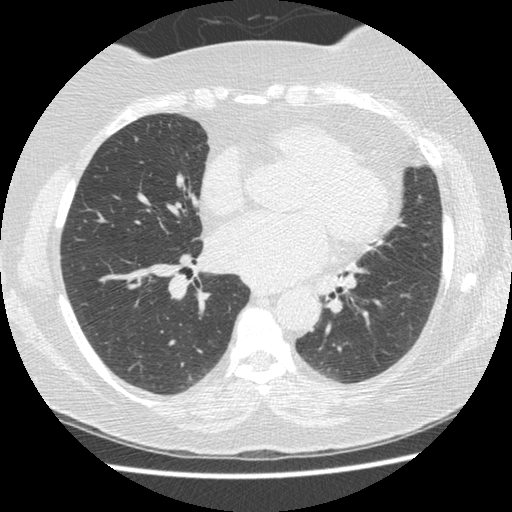
Chest CT, axial plane, 120 kVp, kernel STANDARD. Slice 240/474 from the bottom of the scan; thickness 1.25 mm; image width 330 mm.
Pulmonary nodule, outlined by two of the four readers. Box on this slice left=133, top=136, right=139, bottom=142, the union of the readers' outlines on this slice; longest diameter on this slice 3.5–4.6 mm across the two outlines. The readers' ratings, as ranges where they differ, for the whole nodule: texture from 2/5 to 5/5 (solid) across the two readers; margin 4/5 from both readers; sphericity 3/5 (ovoid) from both readers; calcification absent from both readers; internal structure soft tissue, both readers agreeing; subtlety from 3/5 to 4/5 across the two readers; malignancy likelihood 3–5/5 (the readers disagree). Scale key (1–5): texture non-solid→solid, margin indistinct→circumscribed, sphericity linear→round, subtlety extremely subtle→obvious, malignancy likelihood highly unlikely→highly suspicious of cancer. Box edges are in pixels from the top-left corner of the image.